Axial chest CT slice 324 of 436 (counted from the lowest slice); tube voltage 120 kVp, convolution kernel STANDARD; slices 1.25 mm thick, image width 360 mm.
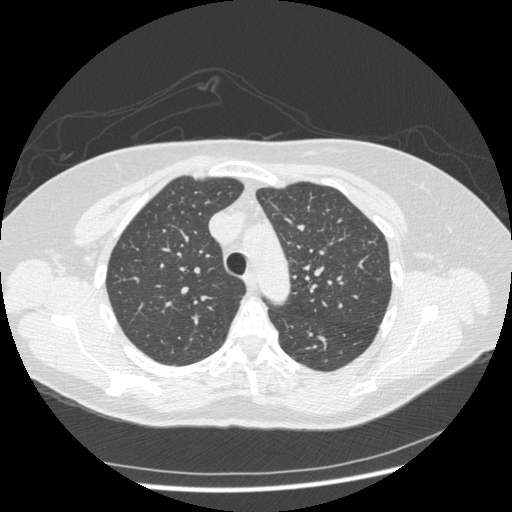
Pulmonary nodule at left=164, top=206, right=173, bottom=213 (box = the one reader's outline on this slice), outlined by all four readers, one of them on this slice; longest diameter on this slice 7.5 mm. Ratings, median across the readers with their spread, for the whole nodule: texture 1/5 (non-solid) at the median of four readers, spread 1/5 (non-solid) to 3/5 (part-solid); median margin 2.5/5 (readers ranged 1/5 (indistinct) to 4/5); median sphericity 3.5/5 (readers ranged 3/5 (ovoid) to 5/5 (round)); calcification absent from all four readers; internal structure soft tissue from all four readers; median subtlety 1.5/5 (readers ranged 1–3); malignancy likelihood 3/5 at the median of four readers, spread 2–3. Scale key (1–5): texture non-solid→solid, margin indistinct→circumscribed, sphericity linear→round, subtlety extremely subtle→obvious, malignancy likelihood highly unlikely→highly suspicious of cancer. Box edges are in pixels from the top-left corner of the image.